Axial chest CT slice 41 of 290 (counted from the lowest slice); tube voltage 120 kVp, convolution kernel C; slices 2.00 mm thick, image width 349 mm.
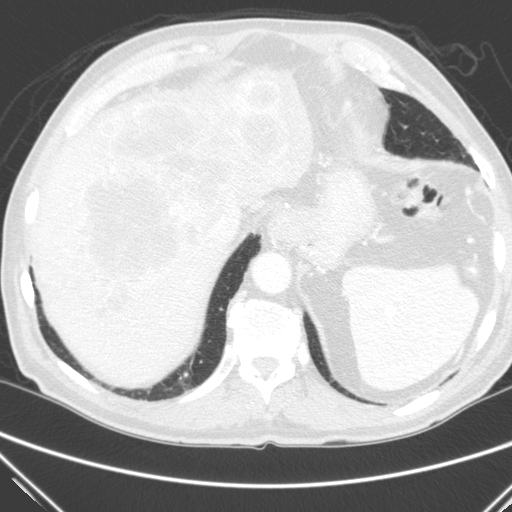
Pulmonary nodule at left=180, top=371, right=189, bottom=379 (box = the union of the readers' outlines on this slice), outlined by three of the four readers; median longest diameter on this slice 4.9 mm (readers' outlines 2.9–7.0 mm). Ratings, median across the readers with their spread, for the whole nodule: texture 5/5 (solid), all three readers agreeing; margin 5/5 (circumscribed), all three readers agreeing; sphericity 5/5 (round) at the median of three readers, spread 4/5 to 5/5 (round); calcification: absent (two), solid calcification (one); internal structure soft tissue, all three readers agreeing; subtlety 5/5 from all three readers; malignancy likelihood 1/5 at the median of three readers, spread 1–3. Scale key (1–5): texture non-solid→solid, margin indistinct→circumscribed, sphericity linear→round, subtlety extremely subtle→obvious, malignancy likelihood highly unlikely→highly suspicious of cancer. Box edges are in pixels from the top-left corner of the image.